Chest CT, axial plane, 120 kVp, kernel LUNG. Slice 92/214 from the bottom of the scan; thickness 1.25 mm; image width 420 mm.
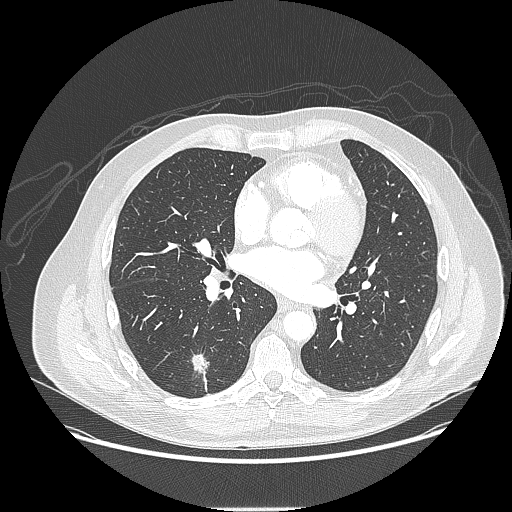
Pulmonary nodule, outlined by all four readers, three of them on this slice. Box on this slice left=191, top=351, right=210, bottom=374, the union of the readers' outlines on this slice; median longest diameter on this slice 19.6 mm (readers' outlines 17.3–20.4 mm). Ratings, median across the readers with their spread, for the whole nodule: median texture 5/5 (solid) (readers ranged 4/5 to 5/5 (solid)); median margin 4/5 (readers ranged 1/5 (indistinct) to 4/5); median sphericity 2.5/5 (readers ranged 2/5 to 3/5 (ovoid)); calcification absent, all four readers agreeing; internal structure soft tissue from all four readers; subtlety 4.5/5 at the median of four readers, spread 4–5; median malignancy likelihood 4/5 (readers ranged 3–4). Scale key (1–5): texture non-solid→solid, margin indistinct→circumscribed, sphericity linear→round, subtlety extremely subtle→obvious, malignancy likelihood highly unlikely→highly suspicious of cancer. Box edges are in pixels from the top-left corner of the image.